Chest CT, axial plane, 120 kVp, kernel D. Slice 41/300 from the bottom of the scan; thickness 2.00 mm; image width 347 mm.
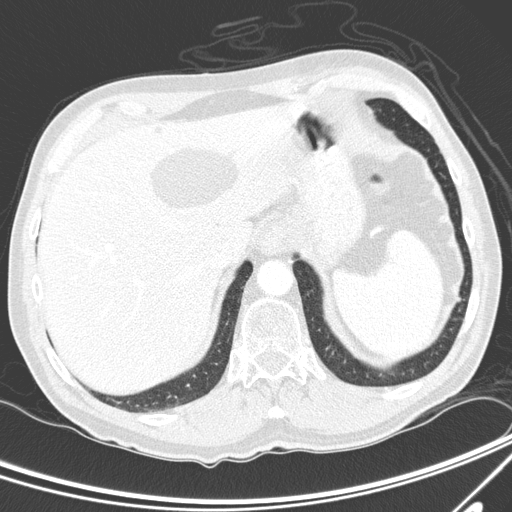
Pulmonary nodule, outlined by three of the four readers. Box on this slice left=457, top=297, right=462, bottom=302, the union of the readers' outlines on this slice; longest diameter on this slice 1.9–3.6 mm across the three outlines. The readers' ratings, as ranges where they differ, for the whole nodule: texture 5/5 (solid) from all three readers; margin from 4/5 to 5/5 (circumscribed) across the three readers; sphericity from 4/5 to 5/5 (round) across the three readers; calcification absent from all three readers; internal structure soft tissue from all three readers; subtlety 3–4/5 (the readers disagree); malignancy likelihood from 2/5 to 3/5 across the three readers. Scale key (1–5): texture non-solid→solid, margin indistinct→circumscribed, sphericity linear→round, subtlety extremely subtle→obvious, malignancy likelihood highly unlikely→highly suspicious of cancer. Box edges are in pixels from the top-left corner of the image.